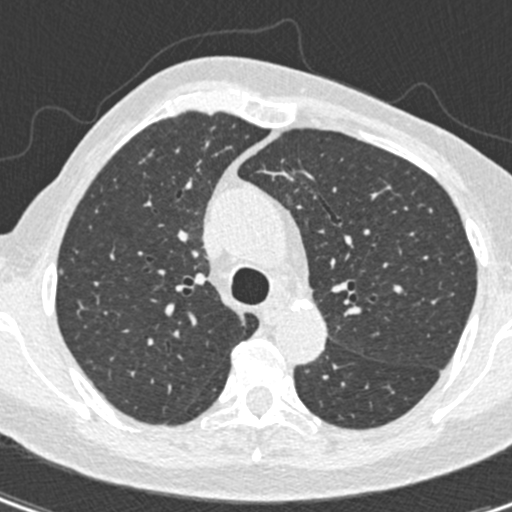
One axial slice (293 of 408, counting up from the lowest) of a chest CT acquired at 120 kVp with the B30f kernel; the image is 272 mm wide and the slice is 0.75 mm thick.
Pulmonary nodule, outlined by one of the four readers. Box on this slice left=60, top=269, right=63, bottom=274, that reader's outline on this slice; longest diameter on this slice 2.9 mm. Ratings by that reader, for the whole nodule: texture 5/5 (solid); margin 5/5 (circumscribed); sphericity 5/5 (round); calcification absent; internal structure soft tissue; subtlety 5/5; malignancy likelihood 3/5. Scale key (1–5): texture non-solid→solid, margin indistinct→circumscribed, sphericity linear→round, subtlety extremely subtle→obvious, malignancy likelihood highly unlikely→highly suspicious of cancer. Box edges are in pixels from the top-left corner of the image.